One axial slice (212 of 225, counting up from the lowest) of a chest CT acquired at 120 kVp with the B30f kernel; the image is 330 mm wide and the slice is 2.00 mm thick.
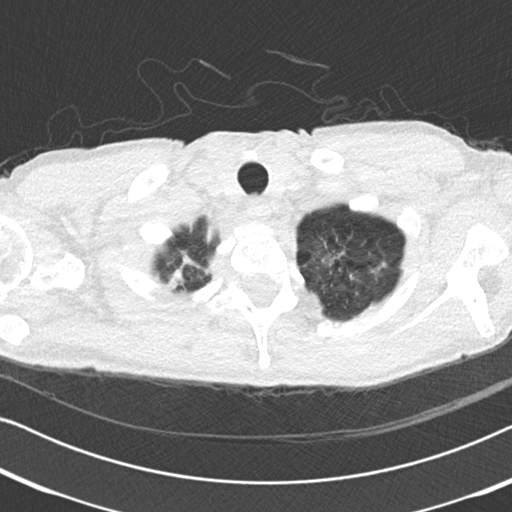
Pulmonary nodule at left=375, top=263, right=388, bottom=271 (box = that reader's outline on this slice), outlined by one of the four readers; longest diameter on this slice 8.8 mm. That reader's ratings, for the whole nodule: texture 4/5; margin 2/5; sphericity 3/5 (ovoid); calcification absent; internal structure soft tissue; subtlety 4/5; malignancy likelihood 2/5. Scale key (1–5): texture non-solid→solid, margin indistinct→circumscribed, sphericity linear→round, subtlety extremely subtle→obvious, malignancy likelihood highly unlikely→highly suspicious of cancer. Box edges are in pixels from the top-left corner of the image.